Axial chest CT slice 77 of 297 (counted from the lowest slice); tube voltage 120 kVp, convolution kernel STANDARD; slices 1.25 mm thick, image width 403 mm.
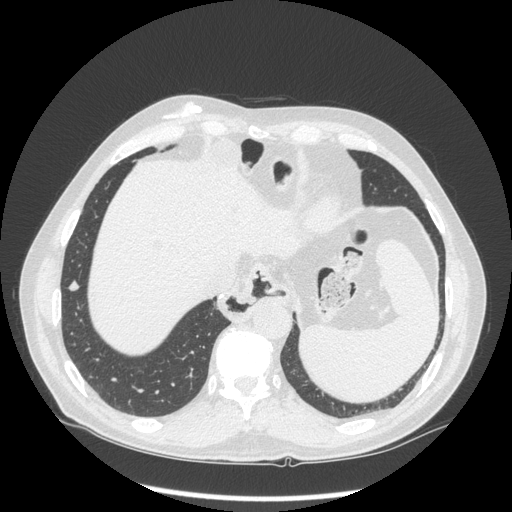
Pulmonary nodule at left=68, top=280, right=80, bottom=291 (box = the union of the readers' outlines on this slice), outlined by all four readers; median longest diameter on this slice 9.5 mm (readers' outlines 9.0–10.3 mm). Median ratings and the readers' spread, for the whole nodule: texture 5/5 (solid) at the median of four readers, spread 4/5 to 5/5 (solid); median margin 4.5/5 (readers ranged 3/5 to 5/5 (circumscribed)); median sphericity 4/5 (readers ranged 3/5 (ovoid) to 4/5); calcification absent from all four readers; internal structure soft tissue from all four readers; median subtlety 4.5/5 (readers ranged 3–5); median malignancy likelihood 3/5 (readers ranged 1–4). Scale key (1–5): texture non-solid→solid, margin indistinct→circumscribed, sphericity linear→round, subtlety extremely subtle→obvious, malignancy likelihood highly unlikely→highly suspicious of cancer. Box edges are in pixels from the top-left corner of the image.